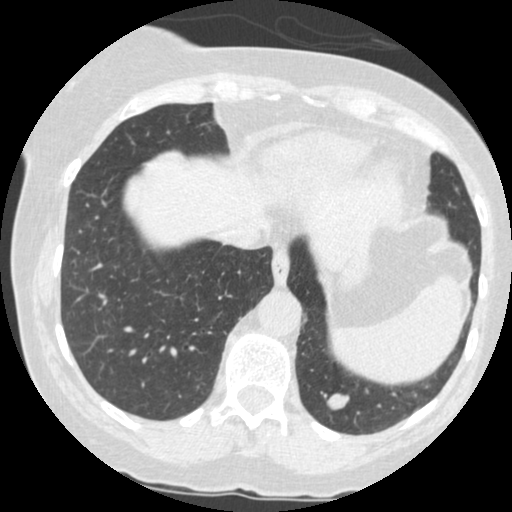
One axial slice (113 of 484, counting up from the lowest) of a chest CT acquired at 120 kVp with the STANDARD kernel; the image is 300 mm wide and the slice is 1.25 mm thick.
Pulmonary nodule, outlined by all four readers. Box on this slice left=326, top=393, right=349, bottom=411, the union of the readers' outlines on this slice; longest diameter on this slice 13.8 mm on average over the four outlines (12.9–14.2 mm). Ratings, by the readers' most common answer with dissent counted, for the whole nodule: texture 5/5 (solid), all four readers agreeing; margin 5/5 (circumscribed), all four readers agreeing; sphericity 4/5 by two of four readers; the rest gave 3/5 (ovoid) (one), 5/5 (round) (one); calcification absent from all four readers; internal structure soft tissue from all four readers; subtlety 5/5 from all four readers; malignancy likelihood 5/5 by two of four readers; the rest gave 2/5 (one), 3/5 (one). Scale key (1–5): texture non-solid→solid, margin indistinct→circumscribed, sphericity linear→round, subtlety extremely subtle→obvious, malignancy likelihood highly unlikely→highly suspicious of cancer. Box edges are in pixels from the top-left corner of the image.